Axial slice 107 of 257 of a chest CT (slice 1 is the lowest), reconstructed with the BONE kernel at 120 kVp; 1.25 mm slice thickness and 321 mm image width.
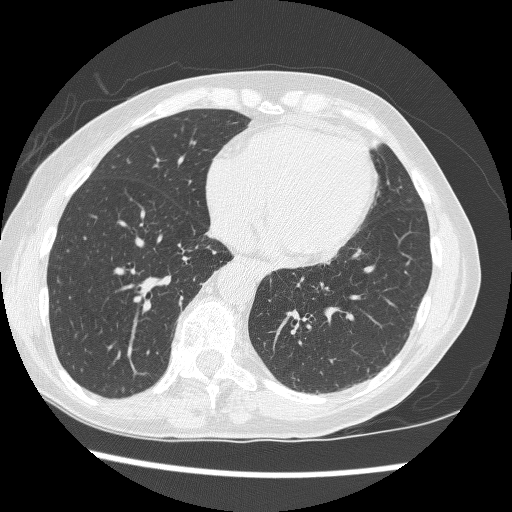
Pulmonary nodule at left=120, top=387, right=124, bottom=394 (box = that reader's outline on this slice), outlined by one of the four readers; longest diameter on this slice 4.6 mm. That reader's ratings, for the whole nodule: texture 5/5 (solid); margin 5/5 (circumscribed); sphericity 4/5; calcification absent; internal structure soft tissue; subtlety 4/5; malignancy likelihood 3/5. Scale key (1–5): texture non-solid→solid, margin indistinct→circumscribed, sphericity linear→round, subtlety extremely subtle→obvious, malignancy likelihood highly unlikely→highly suspicious of cancer. Box edges are in pixels from the top-left corner of the image.